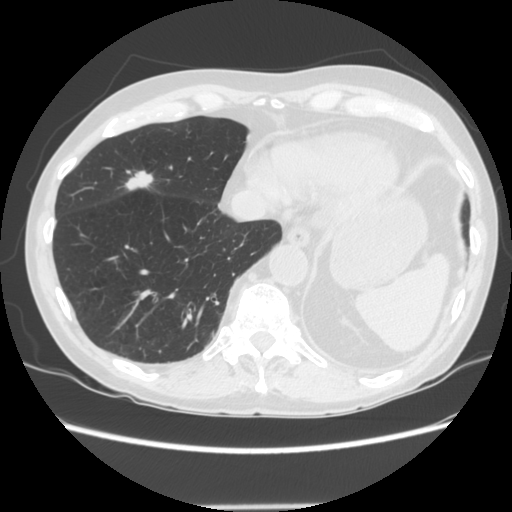
Axial chest CT slice 45 of 143 (counted from the lowest slice); 2.50 mm thick, image width 360 mm. Pulmonary nodule outlined by all four readers; box left=118, top=170, right=154, bottom=191 (the union of the readers' outlines on this slice); longest diameter on this slice 22.7 mm on average over the four outlines (21.2–26.0 mm). The readers' prevailing ratings and who disagreed, for the whole nodule: texture 5/5 (solid) by three of four readers; the rest gave 4/5 (one); margin 4/5 by three of four readers; the rest gave 5/5 (circumscribed) (one); sphericity split among the readers: 2/5 (one), 3/5 (ovoid) (one), 4/5 (one), 5/5 (round) (one); calcification absent, all four readers agreeing; internal structure soft tissue from all four readers; subtlety 5/5, all four readers agreeing; most readers (three of four) put malignancy likelihood at 5/5, others 4/5 (one). Scale key (1–5): texture non-solid→solid, margin indistinct→circumscribed, sphericity linear→round, subtlety extremely subtle→obvious, malignancy likelihood highly unlikely→highly suspicious of cancer. Box edges are in pixels from the top-left corner of the image.
Acquired at 120 kVp and reconstructed with the STANDARD kernel.